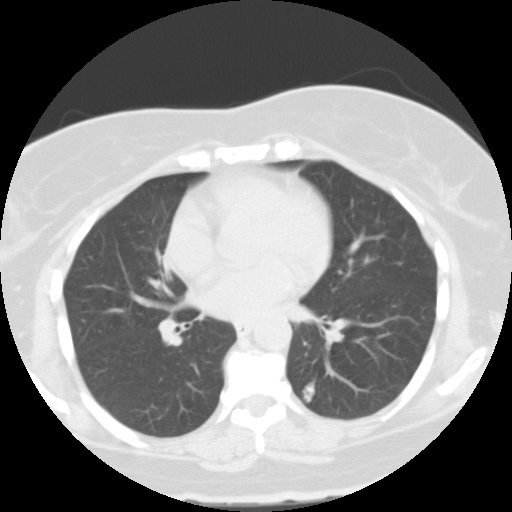
Axial chest CT slice 53 of 105 (counted from the lowest slice); 3.00 mm thick, image width 336 mm. Pulmonary nodule outlined by all four readers; box left=301, top=379, right=316, bottom=405 (the union of the readers' outlines on this slice); median longest diameter on this slice 15.7 mm (readers' outlines 14.1–17.0 mm). Median ratings and the readers' spread, for the whole nodule: texture 4.5/5 at the median of four readers, spread 2/5 to 5/5 (solid); margin 4/5 at the median of four readers, spread 2/5 to 5/5 (circumscribed); median sphericity 2.5/5 (readers ranged 2/5 to 5/5 (round)); calcification absent from all four readers; internal structure soft tissue from all four readers; median subtlety 4.5/5 (readers ranged 2–5); median malignancy likelihood 3/5 (readers ranged 1–3). Scale key (1–5): texture non-solid→solid, margin indistinct→circumscribed, sphericity linear→round, subtlety extremely subtle→obvious, malignancy likelihood highly unlikely→highly suspicious of cancer. Box edges are in pixels from the top-left corner of the image.
Scan settings: 135 kVp, FC01 reconstruction kernel.